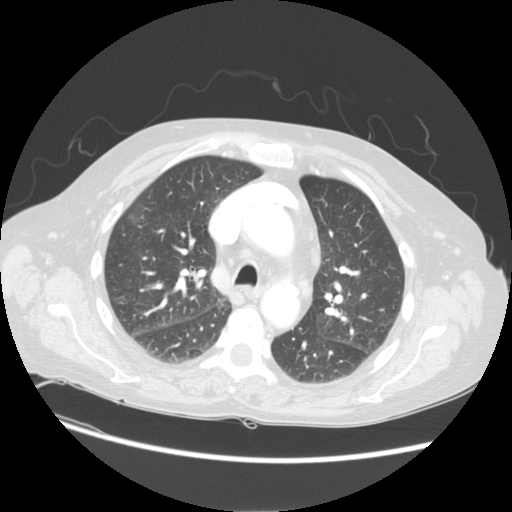
Axial chest CT slice 83 of 113 (counted from the lowest slice); tube voltage 120 kVp, convolution kernel STANDARD; slices 2.50 mm thick, image width 380 mm.
Pulmonary nodule at left=128, top=213, right=136, bottom=221 (box = the one reader's outline on this slice), outlined by three of the four readers, one of them on this slice; longest diameter on this slice 7.4 mm. Ratings, median across the readers with their spread, for the whole nodule: texture 5/5 (solid) from all three readers; margin 5/5 (circumscribed), all three readers agreeing; median sphericity 4/5 (readers ranged 3/5 (ovoid) to 5/5 (round)); calcification absent from all three readers; internal structure soft tissue from all three readers; subtlety 4/5 at the median of three readers, spread 3–5; median malignancy likelihood 2/5 (readers ranged 2–5). Scale key (1–5): texture non-solid→solid, margin indistinct→circumscribed, sphericity linear→round, subtlety extremely subtle→obvious, malignancy likelihood highly unlikely→highly suspicious of cancer. Box edges are in pixels from the top-left corner of the image.